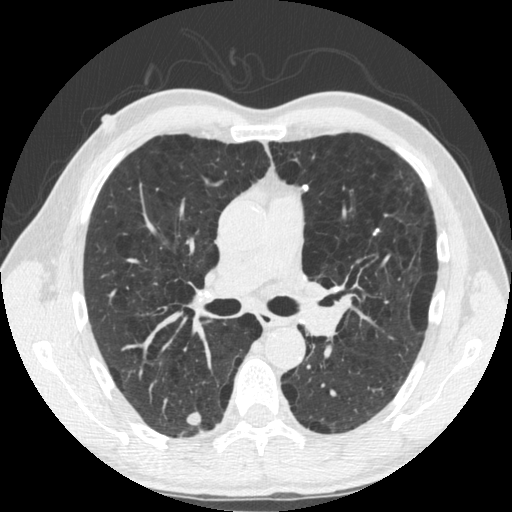
One axial slice (315 of 535, counting up from the lowest) of a chest CT acquired at 120 kVp with the STANDARD kernel; the image is 340 mm wide and the slice is 1.25 mm thick.
Three pulmonary nodules are outlined on this slice; from the image's left to its right: (1) Pulmonary nodule outlined by all four readers; box left=186, top=412, right=201, bottom=426 (the union of the readers' outlines on this slice); the four outlines give a longest diameter on this slice between 10.1 and 11.4 mm. The readers' ratings, as ranges where they differ, for the whole nodule: texture 5/5 (solid) from all four readers; margin 5/5 (circumscribed) from all four readers; sphericity from 3/5 (ovoid) to 5/5 (round) across the four readers; calcification: absent (three), laminated calcification (one); internal structure soft tissue, all four readers agreeing; subtlety 5/5 from all four readers; malignancy likelihood from 1/5 to 5/5 across the four readers. (2) Pulmonary nodule outlined by two of the four readers; box left=302, top=185, right=308, bottom=191 (the union of the readers' outlines on this slice); longest diameter on this slice 4.2–4.8 mm across the two outlines. The readers' ratings, as ranges where they differ, for the whole nodule: texture 5/5 (solid) from both readers; margin 5/5 (circumscribed) from both readers; sphericity from 4/5 to 5/5 (round) across the two readers; calcification solid calcification from both readers; internal structure soft tissue from both readers; subtlety 4/5 from both readers; malignancy likelihood 1/5 from both readers. (3) Pulmonary nodule at left=372, top=229, right=379, bottom=235 (box = the union of the readers' outlines on this slice), outlined by all four readers; the four outlines give a longest diameter on this slice between 5.2 and 6.1 mm. The readers' ratings, as ranges where they differ, for the whole nodule: texture 5/5 (solid) from all four readers; margin 5/5 (circumscribed) from all four readers; sphericity from 2/5 to 3/5 (ovoid) across the four readers; calcification solid calcification from all four readers; internal structure soft tissue, all four readers agreeing; subtlety from 4/5 to 5/5 across the four readers; malignancy likelihood 1/5 from all four readers. Scale key (1–5): texture non-solid→solid, margin indistinct→circumscribed, sphericity linear→round, subtlety extremely subtle→obvious, malignancy likelihood highly unlikely→highly suspicious of cancer. Box edges are in pixels from the top-left corner of the image.